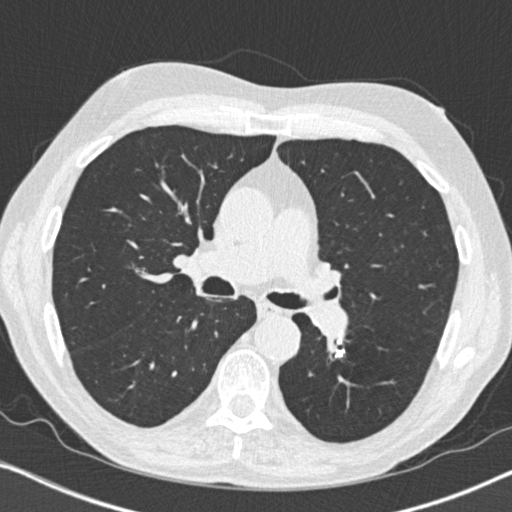
Axial chest CT slice 470 of 764 (counted from the lowest slice); 1.00 mm thick, image width 331 mm. Pulmonary nodule, outlined by one of the four readers. Box on this slice left=335, top=350, right=345, bottom=358, that reader's outline on this slice; longest diameter on this slice 7.5 mm. That reader's ratings, for the whole nodule: texture 5/5 (solid); margin 5/5 (circumscribed); sphericity 3/5 (ovoid); calcification solid calcification; internal structure soft tissue; subtlety 5/5; malignancy likelihood 1/5. Scale key (1–5): texture non-solid→solid, margin indistinct→circumscribed, sphericity linear→round, subtlety extremely subtle→obvious, malignancy likelihood highly unlikely→highly suspicious of cancer. Box edges are in pixels from the top-left corner of the image.
Acquired at 120 kVp and reconstructed with the B31f kernel.